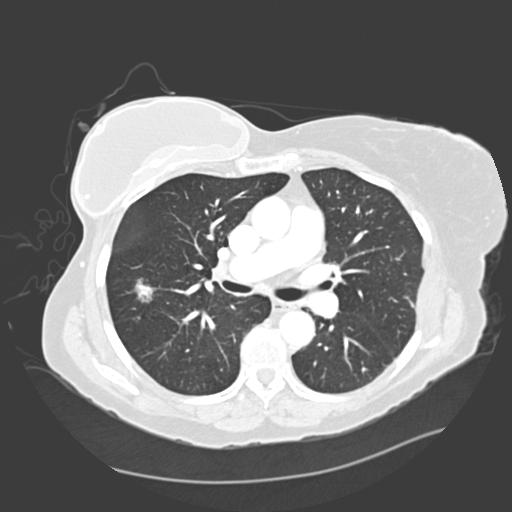
Axial slice 190 of 328 of a chest CT (slice 1 is the lowest), reconstructed with the D kernel at 120 kVp; 2.00 mm slice thickness and 380 mm image width.
Pulmonary nodule at left=129, top=278, right=153, bottom=304 (box = the union of the readers' outlines on this slice), outlined by all four readers; the four outlines give a longest diameter on this slice between 17.9 and 20.3 mm. Ratings across the readers, for the whole nodule: texture from 3/5 (part-solid) to 5/5 (solid) across the four readers; margin from 2/5 to 4/5 across the four readers; sphericity from 2/5 to 3/5 (ovoid) across the four readers; calcification absent from all four readers; internal structure soft tissue, all four readers agreeing; subtlety from 4/5 to 5/5 across the four readers; malignancy likelihood from 3/5 to 5/5 across the four readers. Scale key (1–5): texture non-solid→solid, margin indistinct→circumscribed, sphericity linear→round, subtlety extremely subtle→obvious, malignancy likelihood highly unlikely→highly suspicious of cancer. Box edges are in pixels from the top-left corner of the image.